One axial slice (169 of 256, counting up from the lowest) of a chest CT acquired at 120 kVp with the STANDARD kernel; the image is 400 mm wide and the slice is 1.25 mm thick.
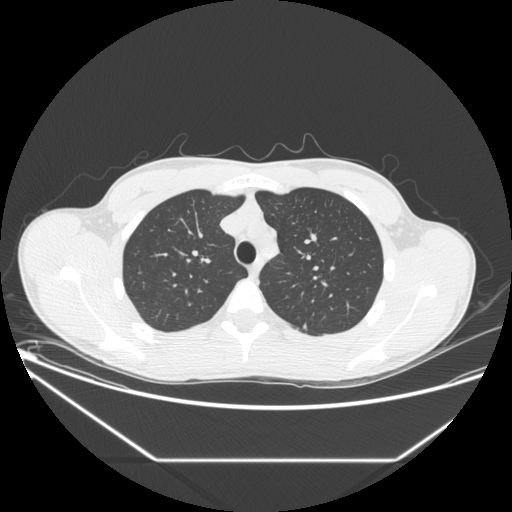
Pulmonary nodule at left=302, top=323, right=306, bottom=329 (box = that reader's outline on this slice), outlined by one of the four readers; longest diameter on this slice 5.2 mm. That reader's ratings, for the whole nodule: texture 5/5 (solid); margin 5/5 (circumscribed); sphericity 4/5; calcification absent; internal structure soft tissue; subtlety 3/5; malignancy likelihood 2/5. Scale key (1–5): texture non-solid→solid, margin indistinct→circumscribed, sphericity linear→round, subtlety extremely subtle→obvious, malignancy likelihood highly unlikely→highly suspicious of cancer. Box edges are in pixels from the top-left corner of the image.